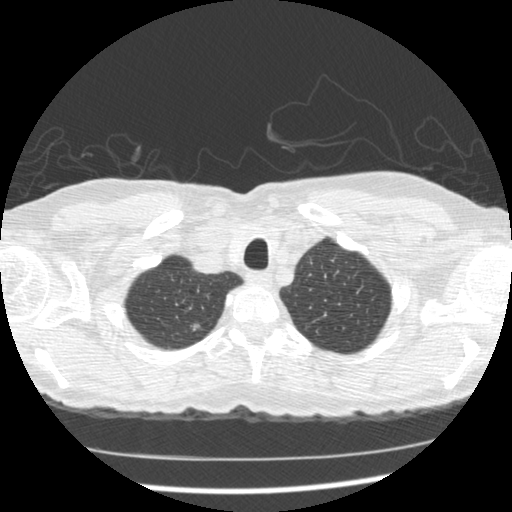
Chest CT, axial plane, 120 kVp, kernel STANDARD. Slice 399/449 from the bottom of the scan; thickness 1.25 mm; image width 320 mm.
Pulmonary nodule, outlined by two of the four readers. Box on this slice left=189, top=324, right=199, bottom=332, the union of the readers' outlines on this slice; longest diameter on this slice 6.5 mm on average over the two outlines (6.5 mm). The readers' prevailing ratings and who disagreed, for the whole nodule: texture 3/5 (part-solid) from both readers; margin split among the readers: 3/5 (one), 4/5 (one); sphericity split among the readers: 2/5 (one), 4/5 (one); calcification absent from both readers; internal structure split among the readers: soft tissue (one), air (one); subtlety 3/5, both readers agreeing; malignancy likelihood split among the readers: 3/5 (one), 4/5 (one). Scale key (1–5): texture non-solid→solid, margin indistinct→circumscribed, sphericity linear→round, subtlety extremely subtle→obvious, malignancy likelihood highly unlikely→highly suspicious of cancer. Box edges are in pixels from the top-left corner of the image.